One axial slice (100 of 333, counting up from the lowest) of a chest CT acquired at 120 kVp with the B70f kernel; the image is 397 mm wide and the slice is 2.00 mm thick.
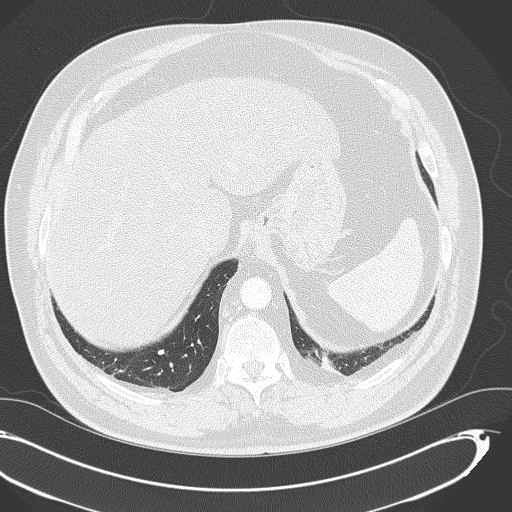
Pulmonary nodule outlined by all four readers; box left=157, top=349, right=165, bottom=356 (the union of the readers' outlines on this slice); longest diameter on this slice 6.1–6.9 mm across the four outlines. The readers' ratings, as ranges where they differ, for the whole nodule: texture 5/5 (solid) from all four readers; margin 5/5 (circumscribed) from all four readers; sphericity from 3/5 (ovoid) to 4/5 across the four readers; calcification: solid calcification (three), central calcification (one); internal structure soft tissue from all four readers; subtlety rated between 3 and 5 out of 5 by the four readers; malignancy likelihood 1/5, all four readers agreeing. Scale key (1–5): texture non-solid→solid, margin indistinct→circumscribed, sphericity linear→round, subtlety extremely subtle→obvious, malignancy likelihood highly unlikely→highly suspicious of cancer. Box edges are in pixels from the top-left corner of the image.